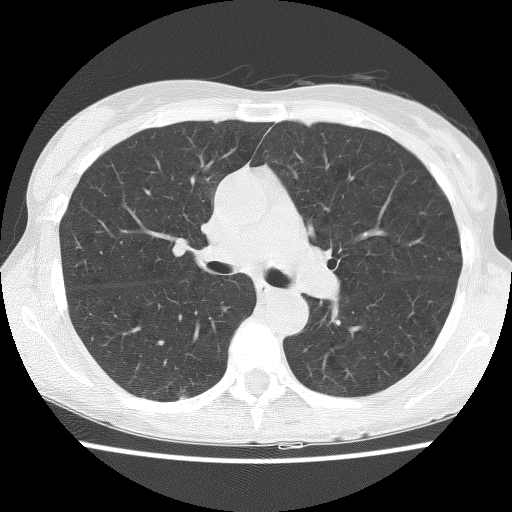
Chest CT, axial plane, 140 kVp, kernel BONE. Slice 78/123 from the bottom of the scan; thickness 2.50 mm; image width 300 mm.
Pulmonary nodule outlined by one of the four readers; box left=179, top=395, right=187, bottom=400 (that reader's outline on this slice); longest diameter on this slice 5.5 mm. Ratings by that reader, for the whole nodule: texture 5/5 (solid); margin 5/5 (circumscribed); sphericity 5/5 (round); calcification absent; internal structure soft tissue; subtlety 5/5; malignancy likelihood 2/5. Scale key (1–5): texture non-solid→solid, margin indistinct→circumscribed, sphericity linear→round, subtlety extremely subtle→obvious, malignancy likelihood highly unlikely→highly suspicious of cancer. Box edges are in pixels from the top-left corner of the image.